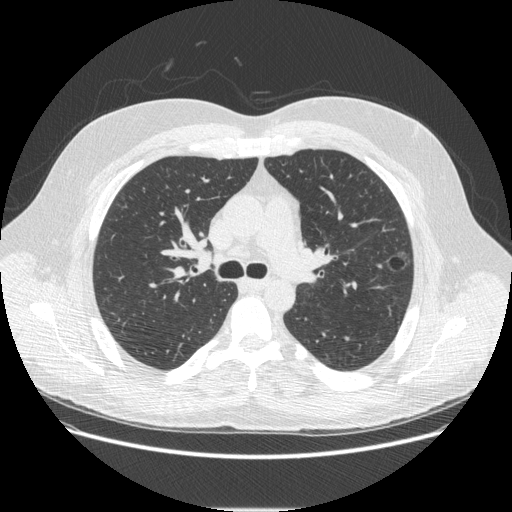
Axial slice 312 of 497 of a chest CT (slice 1 is the lowest), reconstructed with the STANDARD kernel at 120 kVp; 1.25 mm slice thickness and 390 mm image width.
Pulmonary nodule outlined by all four readers; box left=385, top=251, right=412, bottom=274 (the union of the readers' outlines on this slice); the four outlines give a longest diameter on this slice between 19.3 and 21.5 mm. Ratings across the readers, for the whole nodule: texture from 1/5 (non-solid) to 3/5 (part-solid) across the four readers; margin from 2/5 to 4/5 across the four readers; sphericity from 3/5 (ovoid) to 5/5 (round) across the four readers; calcification absent, all four readers agreeing; internal structure split among the readers: air (two), soft tissue (two); subtlety 1–5/5 (the readers disagree); malignancy likelihood from 1/5 to 5/5 across the four readers. Scale key (1–5): texture non-solid→solid, margin indistinct→circumscribed, sphericity linear→round, subtlety extremely subtle→obvious, malignancy likelihood highly unlikely→highly suspicious of cancer. Box edges are in pixels from the top-left corner of the image.